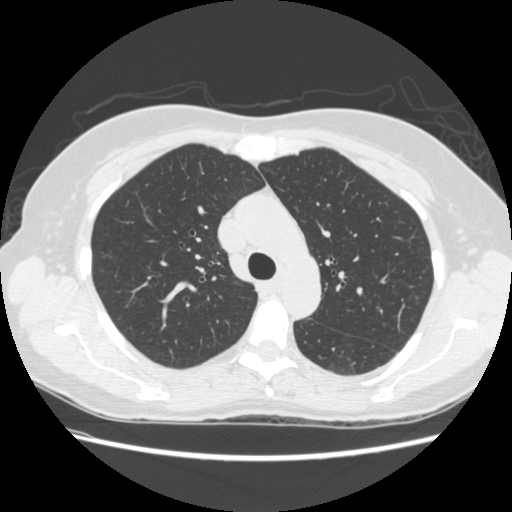
Axial slice 177 of 261 of a chest CT (slice 1 is the lowest), reconstructed with the STANDARD kernel at 120 kVp; 1.25 mm slice thickness and 349 mm image width.
Pulmonary nodule at left=327, top=335, right=355, bottom=376 (box = the union of the readers' outlines on this slice), outlined by two of the four readers; the two outlines give a longest diameter on this slice between 18.5 and 28.4 mm. Ratings across the readers, for the whole nodule: texture from 1/5 (non-solid) to 2/5 across the two readers; margin from 1/5 (indistinct) to 2/5 across the two readers; sphericity from 3/5 (ovoid) to 5/5 (round) across the two readers; calcification absent, both readers agreeing; internal structure soft tissue from both readers; subtlety from 1/5 to 2/5 across the two readers; malignancy likelihood 4–5/5 (the readers disagree). Scale key (1–5): texture non-solid→solid, margin indistinct→circumscribed, sphericity linear→round, subtlety extremely subtle→obvious, malignancy likelihood highly unlikely→highly suspicious of cancer. Box edges are in pixels from the top-left corner of the image.